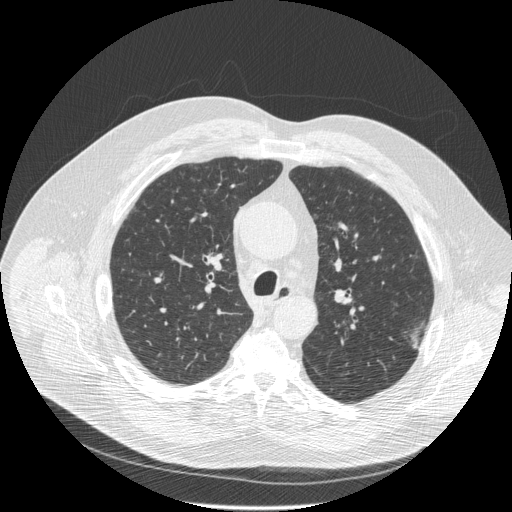
One axial slice (344 of 516, counting up from the lowest) of a chest CT acquired at 120 kVp with the STANDARD kernel; the image is 420 mm wide and the slice is 1.25 mm thick.
Pulmonary nodule outlined by three of the four readers; box left=410, top=319, right=425, bottom=350 (the union of the readers' outlines on this slice); median longest diameter on this slice 24.2 mm (readers' outlines 17.1–27.0 mm). Ratings, median across the readers with their spread, for the whole nodule: texture 4/5 at the median of three readers, spread 3/5 (part-solid) to 5/5 (solid); median margin 3/5 (readers ranged 3/5 to 4/5); sphericity 2/5 from all three readers; calcification absent, all three readers agreeing; internal structure soft tissue from all three readers; subtlety 5/5 from all three readers; malignancy likelihood 4/5 from all three readers. Scale key (1–5): texture non-solid→solid, margin indistinct→circumscribed, sphericity linear→round, subtlety extremely subtle→obvious, malignancy likelihood highly unlikely→highly suspicious of cancer. Box edges are in pixels from the top-left corner of the image.